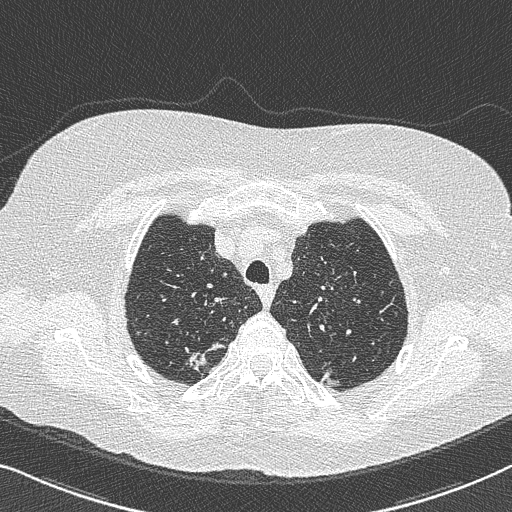
Axial chest CT slice 596 of 733 (counted from the lowest slice); tube voltage 120 kVp, convolution kernel B50f; slices 0.60 mm thick, image width 326 mm.
Pulmonary nodule at left=187, top=342, right=226, bottom=372 (box = the union of the readers' outlines on this slice), outlined by all four readers; median longest diameter on this slice 12.7 mm (readers' outlines 10.7–26.2 mm). Ratings, median across the readers with their spread, for the whole nodule: texture 5/5 (solid) at the median of four readers, spread 4/5 to 5/5 (solid); median margin 3/5 (readers ranged 1/5 (indistinct) to 4/5); median sphericity 3/5 (ovoid) (readers ranged 2/5 to 5/5 (round)); calcification absent from all four readers; internal structure soft tissue from all four readers; median subtlety 5/5 (readers ranged 4–5); malignancy likelihood 4/5 at the median of four readers, spread 4–5. Scale key (1–5): texture non-solid→solid, margin indistinct→circumscribed, sphericity linear→round, subtlety extremely subtle→obvious, malignancy likelihood highly unlikely→highly suspicious of cancer. Box edges are in pixels from the top-left corner of the image.